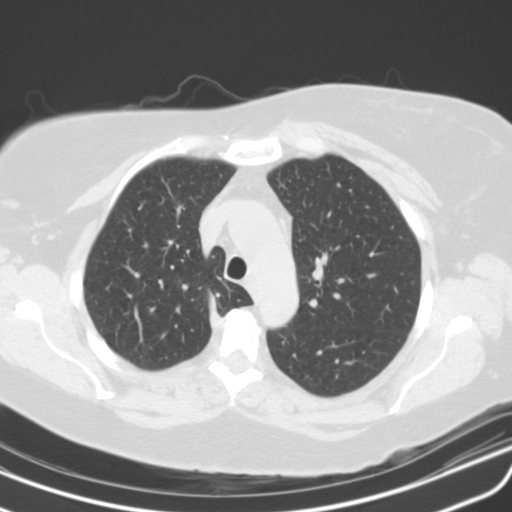
This is axial slice 87 of 115 (slice 1 is the lowest) of a chest CT; the image is 334 mm wide and the slice is 3.00 mm thick. This slice carries no reader outline of a nodule 3 mm or larger.
Tube voltage 130 kVp; convolution kernel B31s.